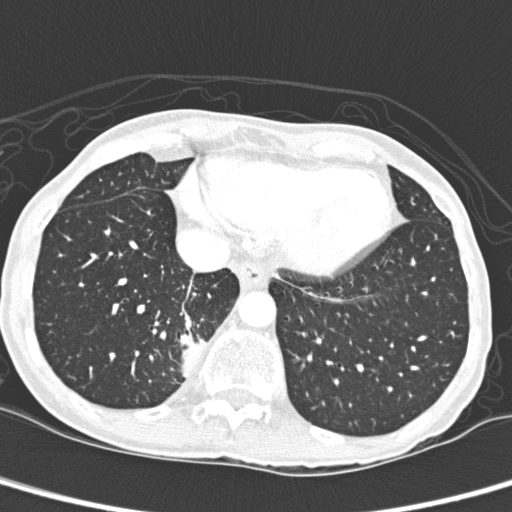
Chest CT, axial plane, 120 kVp, kernel D. Slice 65/280 from the bottom of the scan; thickness 1.00 mm; image width 289 mm.
Pulmonary nodule, outlined by two of the four readers. Box on this slice left=180, top=333, right=205, bottom=378, the union of the readers' outlines on this slice; the two outlines give a longest diameter on this slice between 21.8 and 24.6 mm. Ratings across the readers, for the whole nodule: texture 5/5 (solid), both readers agreeing; margin 4/5 from both readers; sphericity 3/5 (ovoid), both readers agreeing; calcification absent, both readers agreeing; internal structure soft tissue, both readers agreeing; subtlety 5/5 from both readers; malignancy likelihood 2–3/5 (the readers disagree). Scale key (1–5): texture non-solid→solid, margin indistinct→circumscribed, sphericity linear→round, subtlety extremely subtle→obvious, malignancy likelihood highly unlikely→highly suspicious of cancer. Box edges are in pixels from the top-left corner of the image.